One axial slice (170 of 295, counting up from the lowest) of a chest CT acquired at 120 kVp with the STANDARD kernel; the image is 360 mm wide and the slice is 2.50 mm thick.
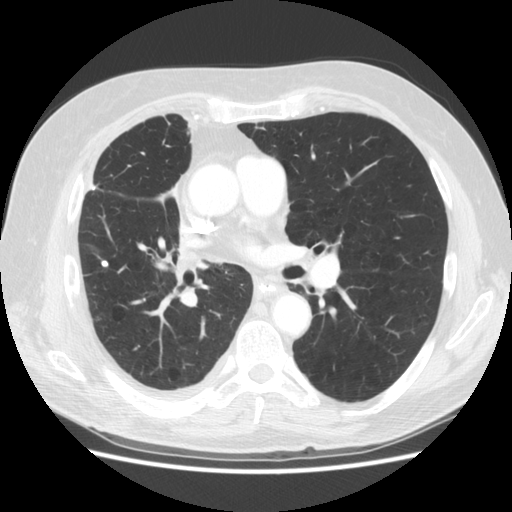
Pulmonary nodule, outlined by all four readers. Box on this slice left=100, top=260, right=109, bottom=268, the union of the readers' outlines on this slice; the four outlines give a longest diameter on this slice between 6.0 and 7.5 mm. The readers' ratings, as ranges where they differ, for the whole nodule: texture 5/5 (solid) from all four readers; margin 5/5 (circumscribed), all four readers agreeing; sphericity from 4/5 to 5/5 (round) across the four readers; calcification: solid calcification (three), absent (one); internal structure soft tissue, all four readers agreeing; subtlety 5/5, all four readers agreeing; malignancy likelihood 1/5, all four readers agreeing. Scale key (1–5): texture non-solid→solid, margin indistinct→circumscribed, sphericity linear→round, subtlety extremely subtle→obvious, malignancy likelihood highly unlikely→highly suspicious of cancer. Box edges are in pixels from the top-left corner of the image.